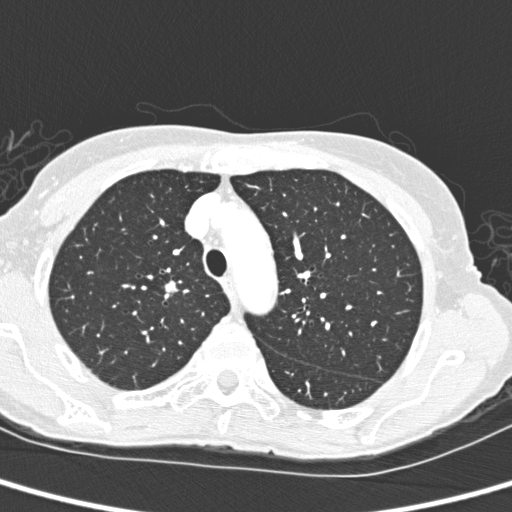
Chest CT, axial plane, 120 kVp, kernel D. Slice 209/280 from the bottom of the scan; thickness 1.00 mm; image width 289 mm.
Pulmonary nodule, outlined by all four readers. Box on this slice left=164, top=279, right=179, bottom=293, the union of the readers' outlines on this slice; longest diameter on this slice 7.1–9.6 mm across the four outlines. The readers' ratings, as ranges where they differ, for the whole nodule: texture from 4/5 to 5/5 (solid) across the four readers; margin from 4/5 to 5/5 (circumscribed) across the four readers; sphericity from 3/5 (ovoid) to 5/5 (round) across the four readers; calcification absent, all four readers agreeing; internal structure soft tissue from all four readers; subtlety 4–5/5 (the readers disagree); malignancy likelihood from 2/5 to 5/5 across the four readers. Scale key (1–5): texture non-solid→solid, margin indistinct→circumscribed, sphericity linear→round, subtlety extremely subtle→obvious, malignancy likelihood highly unlikely→highly suspicious of cancer. Box edges are in pixels from the top-left corner of the image.